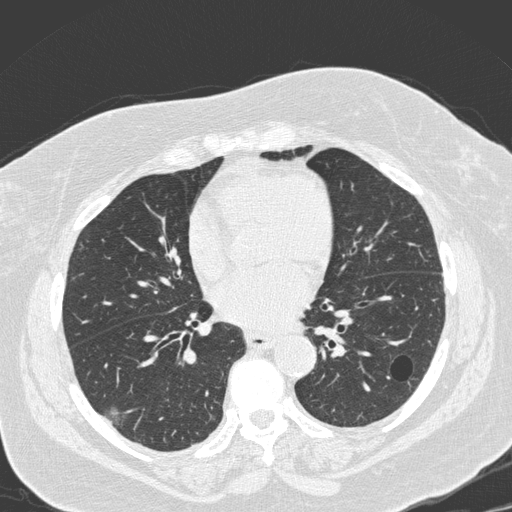
One axial slice (104 of 280, counting up from the lowest) of a chest CT acquired at 120 kVp with the D kernel; the image is 341 mm wide and the slice is 1.00 mm thick.
Two pulmonary nodules on this slice, listed from the image's left to its right. (1) Pulmonary nodule at left=103, top=405, right=127, bottom=425 (box = the union of the readers' outlines on this slice), outlined by two of the four readers; median longest diameter on this slice 15.5 mm (readers' outlines 13.6–17.3 mm). Ratings, median across the readers with their spread, for the whole nodule: texture 1/5 (non-solid) from both readers; margin 2/5, both readers agreeing; median sphericity 4/5 (readers ranged 3/5 (ovoid) to 5/5 (round)); calcification absent, both readers agreeing; internal structure soft tissue, both readers agreeing; median subtlety 2.5/5 (readers ranged 1–4); malignancy likelihood 2.5/5 at the median of two readers, spread 2–3. (2) Pulmonary nodule outlined by two of the four readers; box left=169, top=248, right=177, bottom=258 (the union of the readers' outlines on this slice); longest diameter on this slice 5.7 mm on average over the two outlines (5.7 mm). Ratings, by the readers' most common answer with dissent counted, for the whole nodule: texture 5/5 (solid) from both readers; margin 5/5 (circumscribed), both readers agreeing; sphericity split among the readers: 4/5 (one), 5/5 (round) (one); calcification absent, both readers agreeing; internal structure soft tissue, both readers agreeing; subtlety 3/5, both readers agreeing; malignancy likelihood split among the readers: 2/5 (one), 3/5 (one). Scale key (1–5): texture non-solid→solid, margin indistinct→circumscribed, sphericity linear→round, subtlety extremely subtle→obvious, malignancy likelihood highly unlikely→highly suspicious of cancer. Box edges are in pixels from the top-left corner of the image.